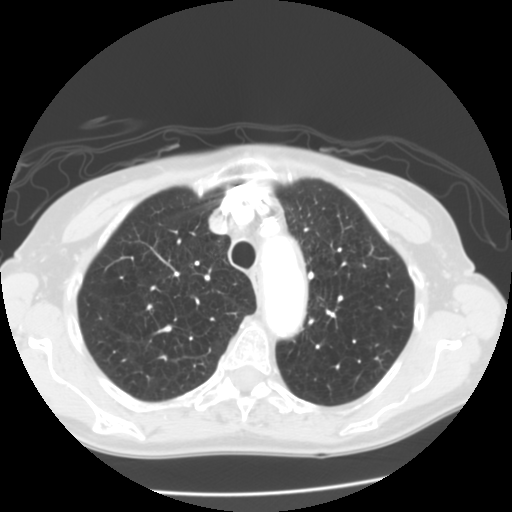
One axial slice (111 of 141, counting up from the lowest) of a chest CT acquired at 120 kVp with the STANDARD kernel; the image is 320 mm wide and the slice is 2.50 mm thick.
Pulmonary nodule at left=374, top=355, right=383, bottom=368 (box = the one reader's outline on this slice), outlined by three of the four readers, one of them on this slice; longest diameter on this slice 8.9 mm. Ratings across the readers, for the whole nodule: texture from 4/5 to 5/5 (solid) across the three readers; margin 4/5 from all three readers; sphericity from 2/5 to 5/5 (round) across the three readers; calcification absent from all three readers; internal structure soft tissue from all three readers; subtlety from 3/5 to 5/5 across the three readers; malignancy likelihood 3–4/5 (the readers disagree). Scale key (1–5): texture non-solid→solid, margin indistinct→circumscribed, sphericity linear→round, subtlety extremely subtle→obvious, malignancy likelihood highly unlikely→highly suspicious of cancer. Box edges are in pixels from the top-left corner of the image.